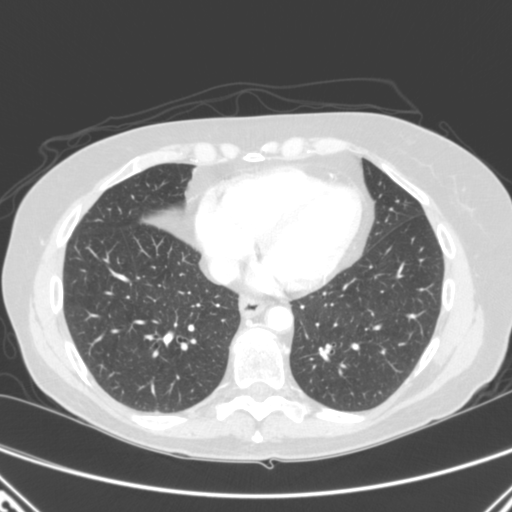
One axial slice (96 of 280, counting up from the lowest) of a chest CT acquired at 120 kVp with the B kernel; the image is 346 mm wide and the slice is 2.00 mm thick.
The readers outlined no nodule of 3 mm or more on this slice.